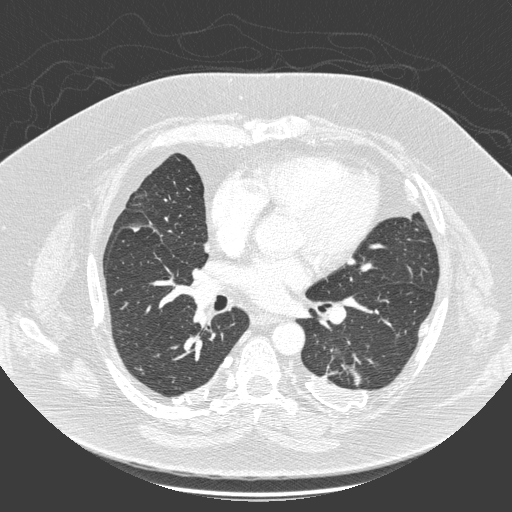
Chest CT, axial plane, 140 kVp, kernel D. Slice 121/280 from the bottom of the scan; thickness 1.00 mm; image width 410 mm.
Pulmonary nodule at left=133, top=228, right=139, bottom=232 (box = that reader's outline on this slice), outlined by one of the four readers; longest diameter on this slice 5.4 mm. That reader's ratings, for the whole nodule: texture 5/5 (solid); margin 5/5 (circumscribed); sphericity 2/5; calcification absent; internal structure soft tissue; subtlety 3/5; malignancy likelihood 1/5. Scale key (1–5): texture non-solid→solid, margin indistinct→circumscribed, sphericity linear→round, subtlety extremely subtle→obvious, malignancy likelihood highly unlikely→highly suspicious of cancer. Box edges are in pixels from the top-left corner of the image.